One axial slice (69 of 140, counting up from the lowest) of a chest CT acquired at 120 kVp with the STANDARD kernel; the image is 420 mm wide and the slice is 2.50 mm thick.
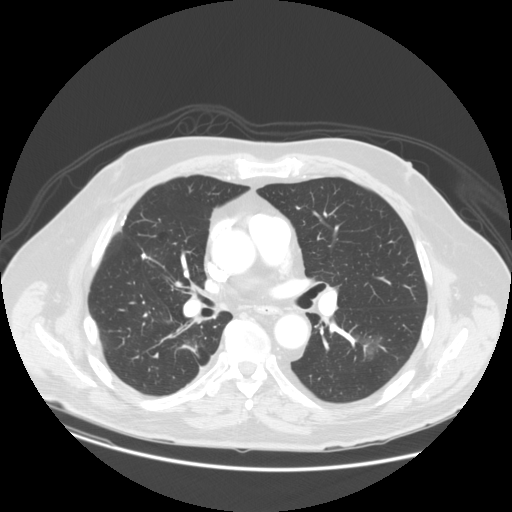
Pulmonary nodule at left=356, top=335, right=382, bottom=361 (box = that reader's outline on this slice), outlined by one of the four readers; longest diameter on this slice 24.8 mm. That reader's ratings, for the whole nodule: texture 1/5 (non-solid); margin 2/5; sphericity 5/5 (round); calcification absent; internal structure soft tissue; subtlety 1/5; malignancy likelihood 2/5. Scale key (1–5): texture non-solid→solid, margin indistinct→circumscribed, sphericity linear→round, subtlety extremely subtle→obvious, malignancy likelihood highly unlikely→highly suspicious of cancer. Box edges are in pixels from the top-left corner of the image.